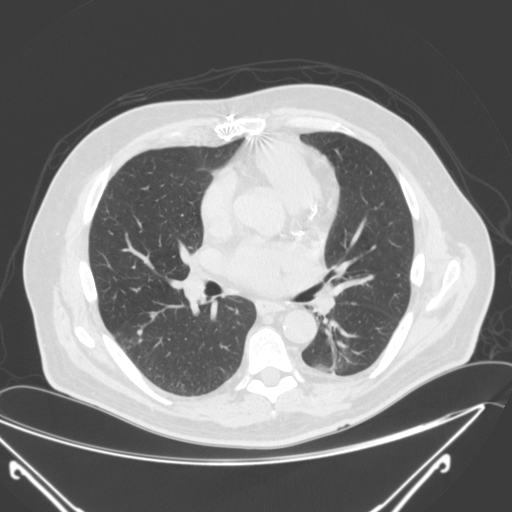
One axial slice (141 of 290, counting up from the lowest) of a chest CT acquired at 120 kVp with the B kernel; the image is 418 mm wide and the slice is 2.00 mm thick.
Three pulmonary nodules are outlined on this slice; from the image's left to its right: (1) Pulmonary nodule at left=136, top=329, right=143, bottom=336 (box = the union of the readers' outlines on this slice), outlined by three of the four readers; median longest diameter on this slice 5.2 mm (readers' outlines 4.8–6.2 mm). Ratings, median across the readers with their spread, for the whole nodule: texture 5/5 (solid), all three readers agreeing; margin 4/5 at the median of three readers, spread 4/5 to 5/5 (circumscribed); median sphericity 4/5 (readers ranged 4/5 to 5/5 (round)); calcification absent from all three readers; internal structure soft tissue, all three readers agreeing; subtlety 5/5 at the median of three readers, spread 4–5; median malignancy likelihood 3/5 (readers ranged 2–3). (2) Pulmonary nodule, outlined by two of the four readers. Box on this slice left=149, top=312, right=157, bottom=318, the union of the readers' outlines on this slice; longest diameter on this slice 5.2–6.4 mm across the two outlines. Ratings across the readers, for the whole nodule: texture 5/5 (solid) from both readers; margin 5/5 (circumscribed) from both readers; sphericity from 3/5 (ovoid) to 4/5 across the two readers; calcification absent from both readers; internal structure soft tissue, both readers agreeing; subtlety 3–5/5 (the readers disagree); malignancy likelihood 2–3/5 (the readers disagree). (3) Pulmonary nodule at left=351, top=302, right=357, bottom=305 (box = the union of the readers' outlines on this slice), outlined by all four readers, three of them on this slice; median longest diameter on this slice 5.2 mm (readers' outlines 4.8–5.5 mm). Median ratings and the readers' spread, for the whole nodule: texture 5/5 (solid) at the median of four readers, spread 4/5 to 5/5 (solid); margin 5/5 (circumscribed) at the median of four readers, spread 4/5 to 5/5 (circumscribed); sphericity 4/5 at the median of four readers, spread 3/5 (ovoid) to 5/5 (round); calcification absent from all four readers; internal structure soft tissue, all four readers agreeing; subtlety 4.5/5 at the median of four readers, spread 4–5; malignancy likelihood 2.5/5 at the median of four readers, spread 2–3. Scale key (1–5): texture non-solid→solid, margin indistinct→circumscribed, sphericity linear→round, subtlety extremely subtle→obvious, malignancy likelihood highly unlikely→highly suspicious of cancer. Box edges are in pixels from the top-left corner of the image.